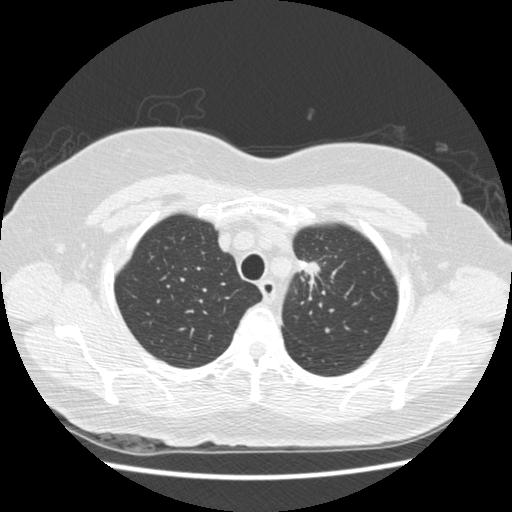
Axial slice 358 of 445 of a chest CT (slice 1 is the lowest), reconstructed with the STANDARD kernel at 120 kVp; 1.25 mm slice thickness and 330 mm image width.
Pulmonary nodule at left=300, top=261, right=320, bottom=288 (box = that reader's outline on this slice), outlined by one of the four readers; longest diameter on this slice 18.8 mm. That reader's ratings, for the whole nodule: texture 5/5 (solid); margin 2/5; sphericity 2/5; calcification absent; internal structure soft tissue; subtlety 5/5; malignancy likelihood 4/5. Scale key (1–5): texture non-solid→solid, margin indistinct→circumscribed, sphericity linear→round, subtlety extremely subtle→obvious, malignancy likelihood highly unlikely→highly suspicious of cancer. Box edges are in pixels from the top-left corner of the image.